Axial chest CT slice 88 of 253 (counted from the lowest slice); tube voltage 120 kVp, convolution kernel STANDARD; slices 1.25 mm thick, image width 380 mm.
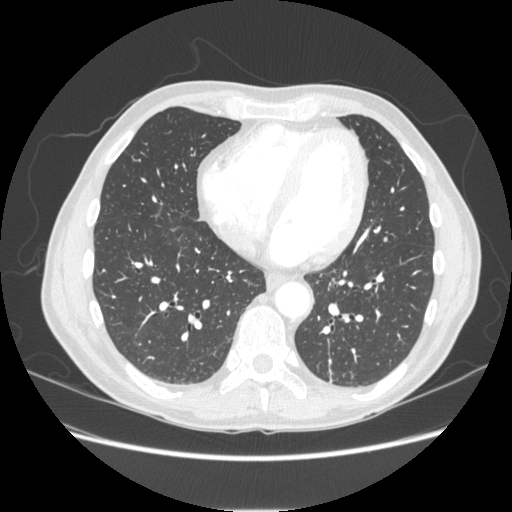
Pulmonary nodule outlined by one of the four readers; box left=342, top=314, right=349, bottom=318 (that reader's outline on this slice); longest diameter on this slice 6.0 mm. That reader's ratings, for the whole nodule: texture 5/5 (solid); margin 5/5 (circumscribed); sphericity 4/5; calcification absent; internal structure soft tissue; subtlety 1/5; malignancy likelihood 2/5. Scale key (1–5): texture non-solid→solid, margin indistinct→circumscribed, sphericity linear→round, subtlety extremely subtle→obvious, malignancy likelihood highly unlikely→highly suspicious of cancer. Box edges are in pixels from the top-left corner of the image.